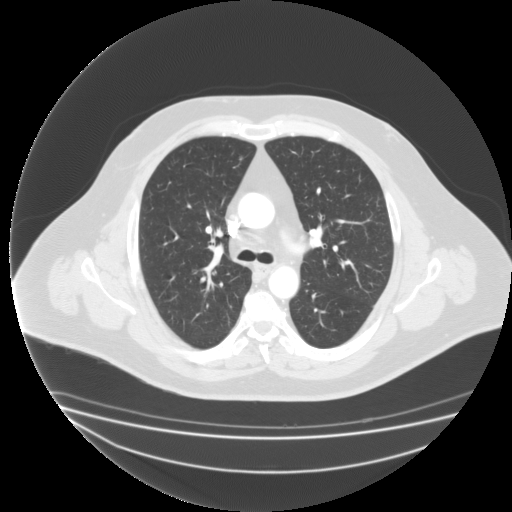
Axial chest CT slice 124 of 183 (counted from the lowest slice); tube voltage 135 kVp, convolution kernel FC03; slices 2.00 mm thick, image width 484 mm.
No nodule of 3 mm or larger was outlined by any of the four readers on this slice.